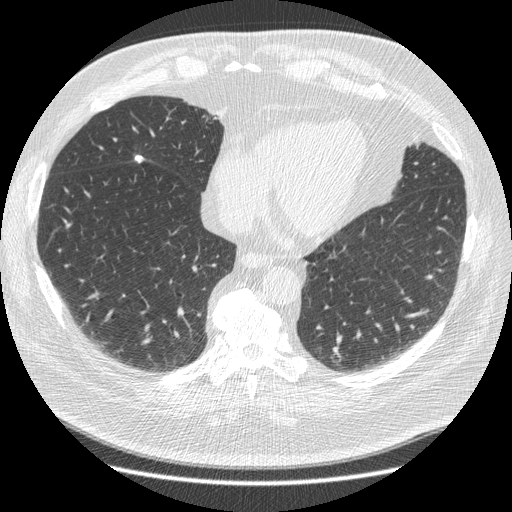
Chest CT, axial plane, 120 kVp, kernel STANDARD. Slice 134/426 from the bottom of the scan; thickness 1.25 mm; image width 380 mm.
Pulmonary nodule at left=134, top=154, right=144, bottom=163 (box = the union of the readers' outlines on this slice), outlined by all four readers; longest diameter on this slice 7.0 mm on average over the four outlines (6.6–7.6 mm). Ratings, by the readers' most common answer with dissent counted, for the whole nodule: texture 5/5 (solid), all four readers agreeing; margin 5/5 (circumscribed) from all four readers; sphericity split among the readers: 4/5 (two), 5/5 (round) (two); calcification solid calcification, all four readers agreeing; internal structure soft tissue from all four readers; subtlety 5/5 from all four readers; malignancy likelihood 1/5 from all four readers. Scale key (1–5): texture non-solid→solid, margin indistinct→circumscribed, sphericity linear→round, subtlety extremely subtle→obvious, malignancy likelihood highly unlikely→highly suspicious of cancer. Box edges are in pixels from the top-left corner of the image.